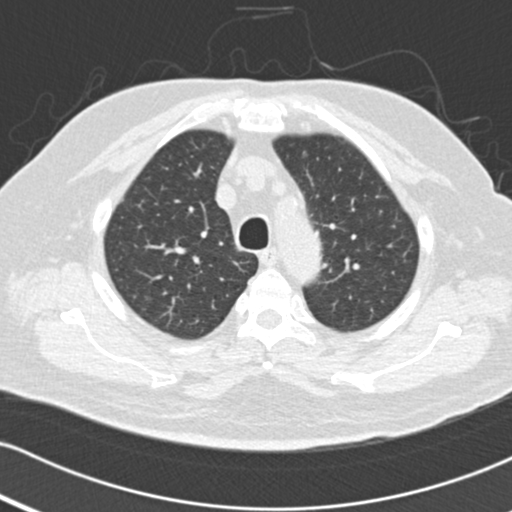
One axial slice (123 of 157, counting up from the lowest) of a chest CT acquired at 120 kVp with the B30f kernel; the image is 320 mm wide and the slice is 2.00 mm thick.
Pulmonary nodule, outlined by two of the four readers. Box on this slice left=302, top=151, right=308, bottom=157, the union of the readers' outlines on this slice; longest diameter on this slice 3.6–4.2 mm across the two outlines. The readers' ratings, as ranges where they differ, for the whole nodule: texture from 1/5 (non-solid) to 3/5 (part-solid) across the two readers; margin from 2/5 to 4/5 across the two readers; sphericity from 4/5 to 5/5 (round) across the two readers; calcification absent, both readers agreeing; internal structure soft tissue from both readers; subtlety 3/5, both readers agreeing; malignancy likelihood 3/5 from both readers. Scale key (1–5): texture non-solid→solid, margin indistinct→circumscribed, sphericity linear→round, subtlety extremely subtle→obvious, malignancy likelihood highly unlikely→highly suspicious of cancer. Box edges are in pixels from the top-left corner of the image.